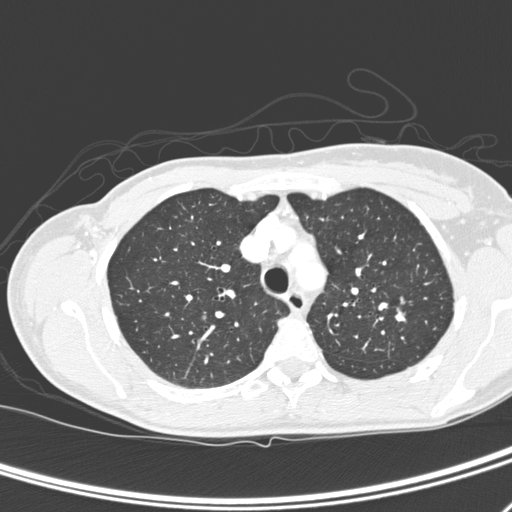
Chest CT, axial plane, 120 kVp, kernel D. Slice 226/290 from the bottom of the scan; thickness 1.00 mm; image width 313 mm.
Two pulmonary nodules are outlined on this slice; from the image's left to its right: (1) Pulmonary nodule at left=200, top=316, right=206, bottom=320 (box = the union of the readers' outlines on this slice), outlined by all four readers, three of them on this slice; median longest diameter on this slice 2.2 mm (readers' outlines 1.4–4.1 mm). Median ratings and the readers' spread, for the whole nodule: texture 5/5 (solid) from all four readers; margin 5/5 (circumscribed), all four readers agreeing; sphericity 5/5 (round) from all four readers; calcification absent, all four readers agreeing; internal structure soft tissue from all four readers; subtlety 3/5 at the median of four readers, spread 2–5; median malignancy likelihood 2.5/5 (readers ranged 1–4). (2) Pulmonary nodule at left=396, top=307, right=400, bottom=311 (box = that reader's outline on this slice), outlined by one of the four readers; longest diameter on this slice 3.1 mm. Ratings by that reader, for the whole nodule: texture 5/5 (solid); margin 5/5 (circumscribed); sphericity 3/5 (ovoid); calcification absent; internal structure soft tissue; subtlety 3/5; malignancy likelihood 3/5. Scale key (1–5): texture non-solid→solid, margin indistinct→circumscribed, sphericity linear→round, subtlety extremely subtle→obvious, malignancy likelihood highly unlikely→highly suspicious of cancer. Box edges are in pixels from the top-left corner of the image.